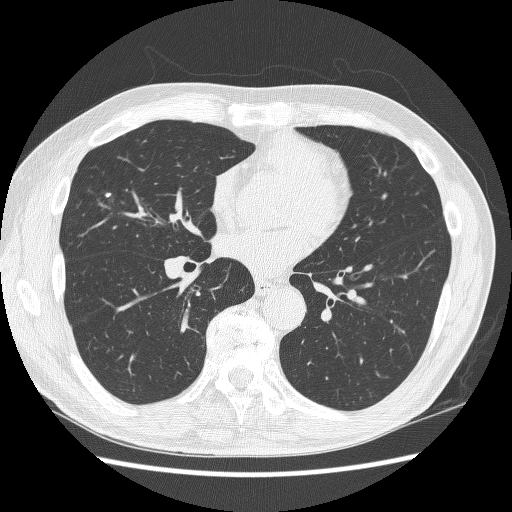
Axial slice 119 of 270 of a chest CT (slice 1 is the lowest), reconstructed with the BONE kernel at 120 kVp; 1.25 mm slice thickness and 360 mm image width.
Pulmonary nodule at left=104, top=191, right=113, bottom=199 (box = the union of the readers' outlines on this slice), outlined by all four readers; median longest diameter on this slice 5.9 mm (readers' outlines 4.5–6.7 mm). Median ratings and the readers' spread, for the whole nodule: texture 5/5 (solid), all four readers agreeing; margin 4.5/5 at the median of four readers, spread 3/5 to 5/5 (circumscribed); sphericity 2.5/5 at the median of four readers, spread 2/5 to 3/5 (ovoid); calcification split among the readers: solid calcification (two), absent (two); internal structure soft tissue, all four readers agreeing; subtlety 4/5 at the median of four readers, spread 3–5; malignancy likelihood 2/5 at the median of four readers, spread 1–3. Scale key (1–5): texture non-solid→solid, margin indistinct→circumscribed, sphericity linear→round, subtlety extremely subtle→obvious, malignancy likelihood highly unlikely→highly suspicious of cancer. Box edges are in pixels from the top-left corner of the image.